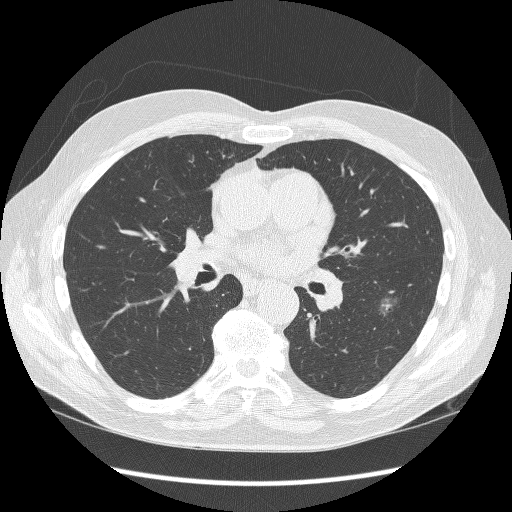
Chest CT, axial plane, 120 kVp, kernel BONE. Slice 178/298 from the bottom of the scan; thickness 1.25 mm; image width 368 mm.
Pulmonary nodule, outlined by two of the four readers. Box on this slice left=379, top=296, right=398, bottom=315, the union of the readers' outlines on this slice; the two outlines give a longest diameter on this slice between 15.4 and 16.0 mm. Ratings across the readers, for the whole nodule: texture 1/5 (non-solid) from both readers; margin from 1/5 (indistinct) to 5/5 (circumscribed) across the two readers; sphericity from 2/5 to 3/5 (ovoid) across the two readers; calcification absent from both readers; internal structure soft tissue from both readers; subtlety rated between 3 and 4 out of 5 by the two readers; malignancy likelihood 3–4/5 (the readers disagree). Scale key (1–5): texture non-solid→solid, margin indistinct→circumscribed, sphericity linear→round, subtlety extremely subtle→obvious, malignancy likelihood highly unlikely→highly suspicious of cancer. Box edges are in pixels from the top-left corner of the image.